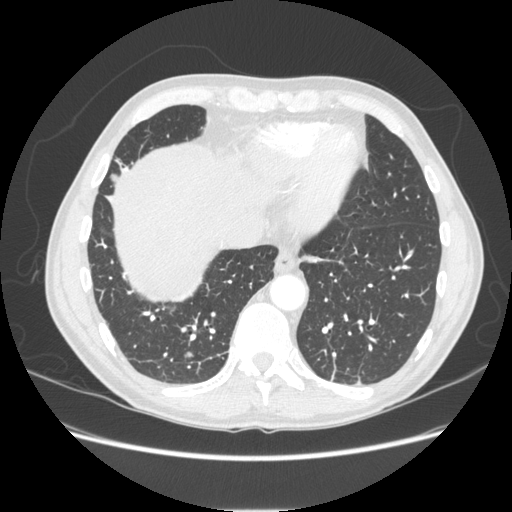
One axial slice (70 of 253, counting up from the lowest) of a chest CT acquired at 120 kVp with the STANDARD kernel; the image is 380 mm wide and the slice is 1.25 mm thick.
Pulmonary nodule, outlined by all four readers. Box on this slice left=185, top=352, right=194, bottom=357, the union of the readers' outlines on this slice; the four outlines give a longest diameter on this slice between 5.4 and 7.3 mm. The readers' ratings, as ranges where they differ, for the whole nodule: texture 5/5 (solid) from all four readers; margin 5/5 (circumscribed), all four readers agreeing; sphericity from 4/5 to 5/5 (round) across the four readers; calcification absent, all four readers agreeing; internal structure soft tissue from all four readers; subtlety rated between 3 and 5 out of 5 by the four readers; malignancy likelihood from 2/5 to 5/5 across the four readers. Scale key (1–5): texture non-solid→solid, margin indistinct→circumscribed, sphericity linear→round, subtlety extremely subtle→obvious, malignancy likelihood highly unlikely→highly suspicious of cancer. Box edges are in pixels from the top-left corner of the image.